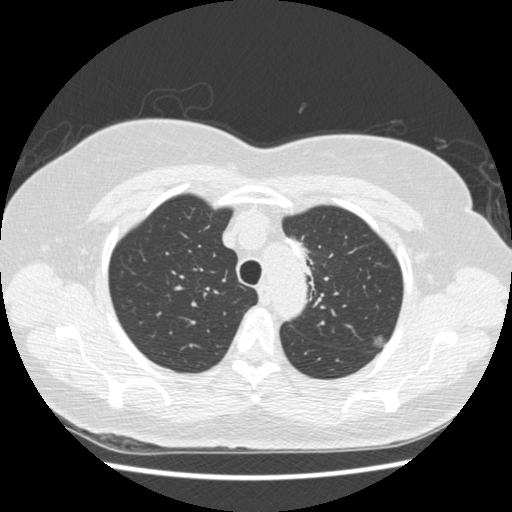
Axial slice 344 of 445 of a chest CT (slice 1 is the lowest), reconstructed with the STANDARD kernel at 120 kVp; 1.25 mm slice thickness and 330 mm image width.
Pulmonary nodule at left=372, top=335, right=386, bottom=349 (box = the union of the readers' outlines on this slice), outlined by all four readers; longest diameter on this slice 8.8 mm on average over the four outlines (8.1–9.2 mm). Ratings, by the readers' most common answer with dissent counted, for the whole nodule: texture 2/5 by two of four readers; the rest gave 1/5 (non-solid) (one), 4/5 (one); margin 4/5 by two of four readers; the rest gave 2/5 (one), 5/5 (circumscribed) (one); sphericity split among the readers: 3/5 (ovoid) (two), 5/5 (round) (two); calcification absent, all four readers agreeing; internal structure soft tissue, all four readers agreeing; most readers (three of four) put subtlety at 3/5, others 5/5 (one); malignancy likelihood 4/5 by two of four readers; the rest gave 2/5 (one), 5/5 (one). Scale key (1–5): texture non-solid→solid, margin indistinct→circumscribed, sphericity linear→round, subtlety extremely subtle→obvious, malignancy likelihood highly unlikely→highly suspicious of cancer. Box edges are in pixels from the top-left corner of the image.